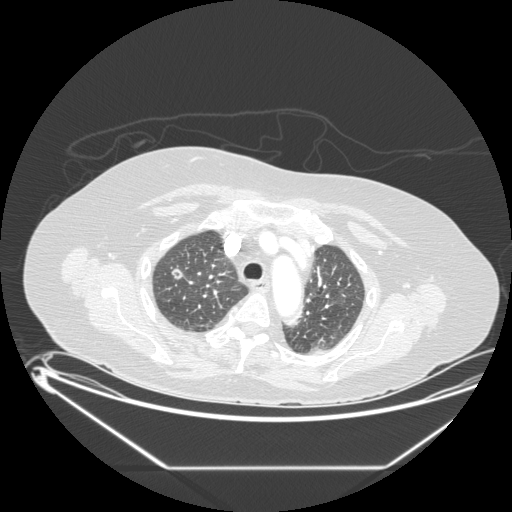
Chest CT, axial plane, 120 kVp, kernel STANDARD. Slice 160/197 from the bottom of the scan; thickness 1.25 mm; image width 440 mm.
Pulmonary nodule, outlined by all four readers. Box on this slice left=171, top=268, right=183, bottom=279, the union of the readers' outlines on this slice; longest diameter on this slice 10.4 mm on average over the four outlines (8.5–11.5 mm). The readers' prevailing ratings and who disagreed, for the whole nodule: texture 5/5 (solid) by three of four readers; the rest gave 3/5 (part-solid) (one); margin 5/5 (circumscribed) by two of four readers; the rest gave 2/5 (one), 4/5 (one); sphericity split among the readers: 4/5 (two), 5/5 (round) (two); calcification absent from all four readers; internal structure soft tissue by three of four readers, air (one); subtlety 4/5 by two of four readers; the rest gave 3/5 (one), 5/5 (one); malignancy likelihood split among the readers: 2/5 (two), 4/5 (two). Scale key (1–5): texture non-solid→solid, margin indistinct→circumscribed, sphericity linear→round, subtlety extremely subtle→obvious, malignancy likelihood highly unlikely→highly suspicious of cancer. Box edges are in pixels from the top-left corner of the image.